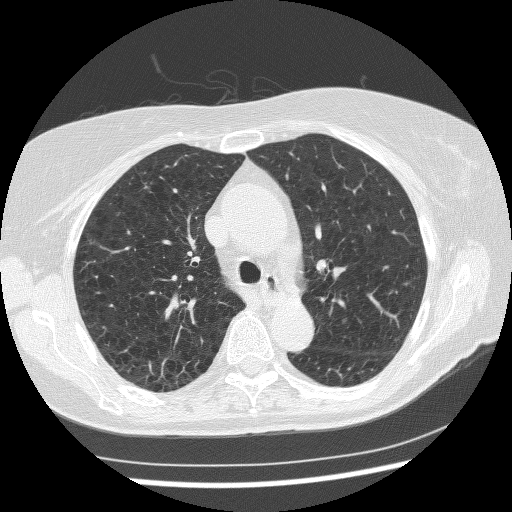
This is axial slice 178 of 247 (slice 1 is the lowest) of a chest CT; the image is 329 mm wide and the slice is 1.25 mm thick. Pulmonary nodule at left=342, top=318, right=346, bottom=323 (box = the one reader's outline on this slice), outlined by all four readers, one of them on this slice; longest diameter on this slice 4.1 mm. The readers' prevailing ratings and who disagreed, for the whole nodule: most readers (three of four) put texture at 5/5 (solid), others 4/5 (one); margin 5/5 (circumscribed) by three of four readers; the rest gave 4/5 (one); most readers (three of four) put sphericity at 5/5 (round), others 4/5 (one); calcification absent from all four readers; internal structure soft tissue, all four readers agreeing; subtlety 2/5 by two of four readers; the rest gave 3/5 (one), 5/5 (one); most readers (three of four) put malignancy likelihood at 3/5, others 2/5 (one). Scale key (1–5): texture non-solid→solid, margin indistinct→circumscribed, sphericity linear→round, subtlety extremely subtle→obvious, malignancy likelihood highly unlikely→highly suspicious of cancer. Box edges are in pixels from the top-left corner of the image.
Scan settings: 120 kVp, BONE reconstruction kernel.